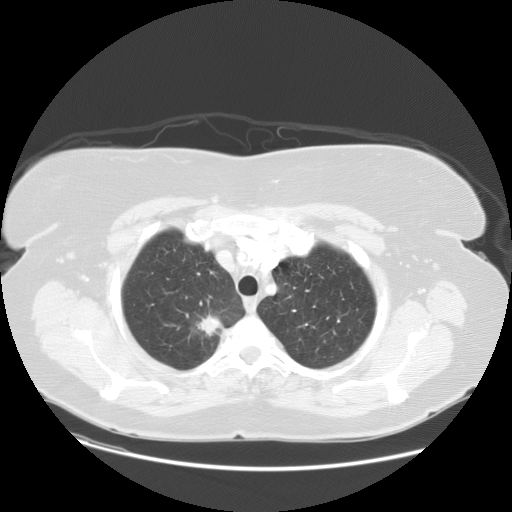
Chest CT, axial plane, 120 kVp, kernel STANDARD. Slice 109/133 from the bottom of the scan; thickness 2.50 mm; image width 400 mm.
Pulmonary nodule at left=197, top=313, right=224, bottom=339 (box = the union of the readers' outlines on this slice), outlined by all four readers; longest diameter on this slice 17.8–22.7 mm across the four outlines. Ratings across the readers, for the whole nodule: texture from 3/5 (part-solid) to 5/5 (solid) across the four readers; margin from 1/5 (indistinct) to 3/5 across the four readers; sphericity from 2/5 to 4/5 across the four readers; calcification absent from all four readers; internal structure soft tissue from all four readers; subtlety 5/5 from all four readers; malignancy likelihood 3–5/5 (the readers disagree). Scale key (1–5): texture non-solid→solid, margin indistinct→circumscribed, sphericity linear→round, subtlety extremely subtle→obvious, malignancy likelihood highly unlikely→highly suspicious of cancer. Box edges are in pixels from the top-left corner of the image.